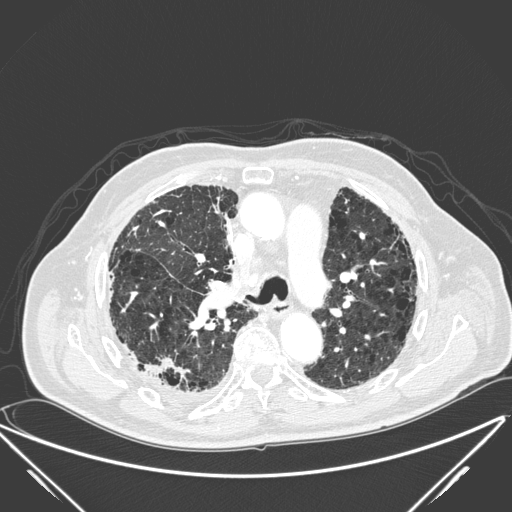
One axial slice (151 of 278, counting up from the lowest) of a chest CT acquired at 120 kVp with the D kernel; the image is 416 mm wide and the slice is 1.00 mm thick.
Pulmonary nodule at left=145, top=356, right=193, bottom=380 (box = the union of the readers' outlines on this slice), outlined by all four readers; longest diameter on this slice 27.9 mm on average over the four outlines (10.2–37.0 mm). The readers' prevailing ratings and who disagreed, for the whole nodule: texture 5/5 (solid), all four readers agreeing; margin split among the readers: 1/5 (indistinct) (one), 2/5 (one), 3/5 (one), 5/5 (circumscribed) (one); most readers (three of four) put sphericity at 2/5, others 5/5 (round) (one); calcification absent from all four readers; internal structure soft tissue from all four readers; subtlety split among the readers: 4/5 (two), 5/5 (two); malignancy likelihood 5/5 by two of four readers; the rest gave 3/5 (one), 4/5 (one). Scale key (1–5): texture non-solid→solid, margin indistinct→circumscribed, sphericity linear→round, subtlety extremely subtle→obvious, malignancy likelihood highly unlikely→highly suspicious of cancer. Box edges are in pixels from the top-left corner of the image.